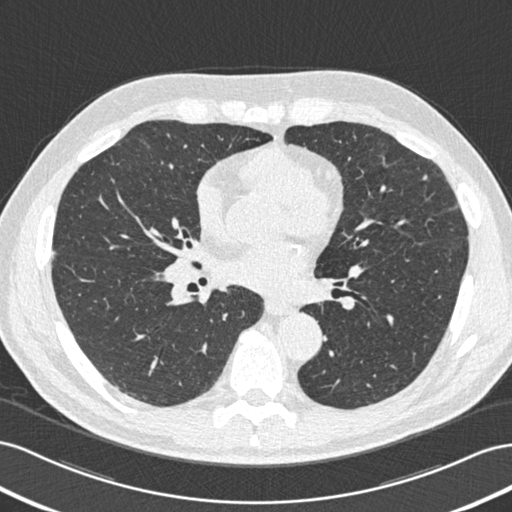
Axial chest CT slice 259 of 506 (counted from the lowest slice); tube voltage 120 kVp, convolution kernel B30f; slices 0.75 mm thick, image width 358 mm.
Pulmonary nodule at left=423, top=175, right=427, bottom=180 (box = that reader's outline on this slice), outlined by one of the four readers; longest diameter on this slice 4.5 mm. Ratings by that reader, for the whole nodule: texture 5/5 (solid); margin 3/5; sphericity 3/5 (ovoid); calcification absent; internal structure soft tissue; subtlety 2/5; malignancy likelihood 2/5. Scale key (1–5): texture non-solid→solid, margin indistinct→circumscribed, sphericity linear→round, subtlety extremely subtle→obvious, malignancy likelihood highly unlikely→highly suspicious of cancer. Box edges are in pixels from the top-left corner of the image.